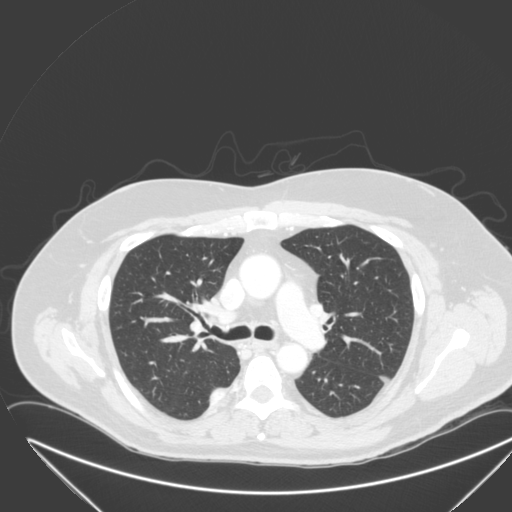
Axial chest CT slice 203 of 315 (counted from the lowest slice); tube voltage 120 kVp, convolution kernel B; slices 2.00 mm thick, image width 425 mm.
Pulmonary nodule, outlined by one of the four readers. Box on this slice left=211, top=389, right=225, bottom=404, that reader's outline on this slice; longest diameter on this slice 17.0 mm. Ratings by that reader, for the whole nodule: texture 5/5 (solid); margin 4/5; sphericity 2/5; calcification absent; internal structure soft tissue; subtlety 5/5; malignancy likelihood 4/5. Scale key (1–5): texture non-solid→solid, margin indistinct→circumscribed, sphericity linear→round, subtlety extremely subtle→obvious, malignancy likelihood highly unlikely→highly suspicious of cancer. Box edges are in pixels from the top-left corner of the image.